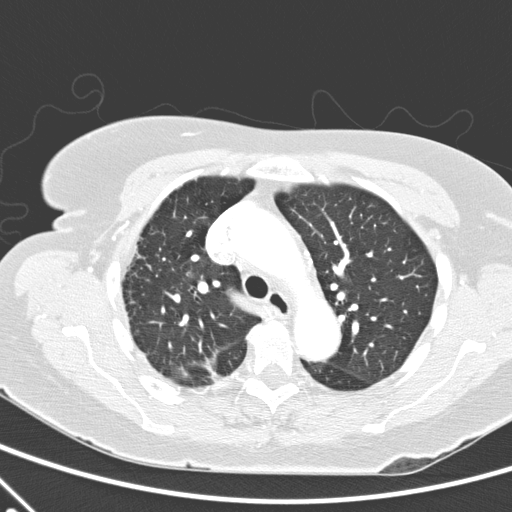
Axial chest CT slice 164 of 248 (counted from the lowest slice); tube voltage 120 kVp, convolution kernel D; slices 2.00 mm thick, image width 324 mm.
Pulmonary nodule at left=211, top=373, right=222, bottom=381 (box = that reader's outline on this slice), outlined by one of the four readers; longest diameter on this slice 7.1 mm. That reader's ratings, for the whole nodule: texture 5/5 (solid); margin 1/5 (indistinct); sphericity 2/5; calcification absent; internal structure soft tissue; subtlety 4/5; malignancy likelihood 2/5. Scale key (1–5): texture non-solid→solid, margin indistinct→circumscribed, sphericity linear→round, subtlety extremely subtle→obvious, malignancy likelihood highly unlikely→highly suspicious of cancer. Box edges are in pixels from the top-left corner of the image.